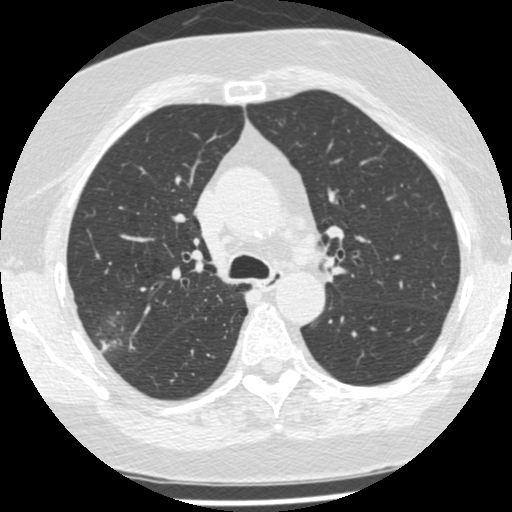
Axial chest CT slice 334 of 487 (counted from the lowest slice); tube voltage 120 kVp, convolution kernel STANDARD; slices 1.25 mm thick, image width 300 mm.
Pulmonary nodule at left=96, top=328, right=129, bottom=363 (box = the union of the readers' outlines on this slice), outlined by two of the four readers; median longest diameter on this slice 14.1 mm (readers' outlines 6.6–21.5 mm). Ratings, median across the readers with their spread, for the whole nodule: texture 3/5 (part-solid), both readers agreeing; margin 1.5/5 at the median of two readers, spread 1/5 (indistinct) to 2/5; sphericity 4/5, both readers agreeing; calcification absent from both readers; internal structure soft tissue from both readers; subtlety 4/5 from both readers; malignancy likelihood 3.5/5 at the median of two readers, spread 3–4. Scale key (1–5): texture non-solid→solid, margin indistinct→circumscribed, sphericity linear→round, subtlety extremely subtle→obvious, malignancy likelihood highly unlikely→highly suspicious of cancer. Box edges are in pixels from the top-left corner of the image.